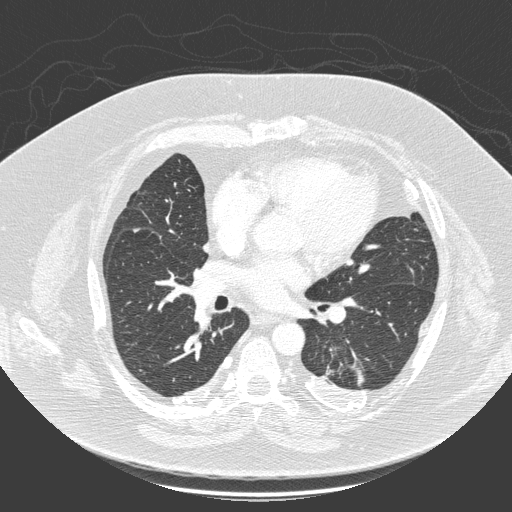
One axial slice (122 of 280, counting up from the lowest) of a chest CT acquired at 140 kVp with the D kernel; the image is 410 mm wide and the slice is 1.00 mm thick.
Pulmonary nodule, outlined by one of the four readers. Box on this slice left=132, top=228, right=139, bottom=234, that reader's outline on this slice; longest diameter on this slice 6.9 mm. That reader's ratings, for the whole nodule: texture 5/5 (solid); margin 5/5 (circumscribed); sphericity 2/5; calcification absent; internal structure soft tissue; subtlety 3/5; malignancy likelihood 1/5. Scale key (1–5): texture non-solid→solid, margin indistinct→circumscribed, sphericity linear→round, subtlety extremely subtle→obvious, malignancy likelihood highly unlikely→highly suspicious of cancer. Box edges are in pixels from the top-left corner of the image.